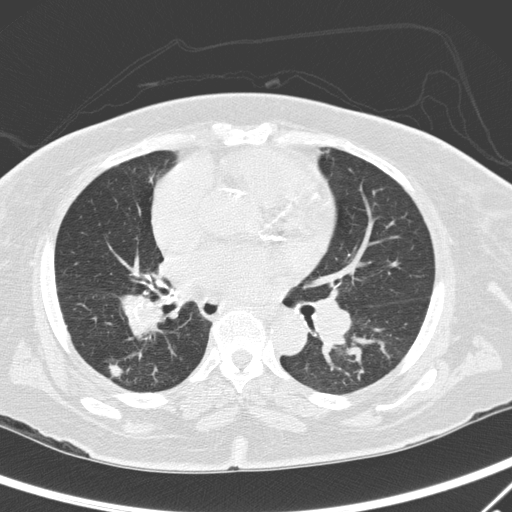
This is axial slice 157 of 295 (slice 1 is the lowest) of a chest CT; the image is 349 mm wide and the slice is 2.00 mm thick. Pulmonary nodule at left=106, top=358, right=131, bottom=385 (box = that reader's outline on this slice), outlined by one of the four readers; longest diameter on this slice 23.6 mm. That reader's ratings, for the whole nodule: texture 4/5; margin 1/5 (indistinct); sphericity 3/5 (ovoid); calcification absent; internal structure soft tissue; subtlety 5/5; malignancy likelihood 5/5. Scale key (1–5): texture non-solid→solid, margin indistinct→circumscribed, sphericity linear→round, subtlety extremely subtle→obvious, malignancy likelihood highly unlikely→highly suspicious of cancer. Box edges are in pixels from the top-left corner of the image.
Scan settings: 120 kVp, D reconstruction kernel.